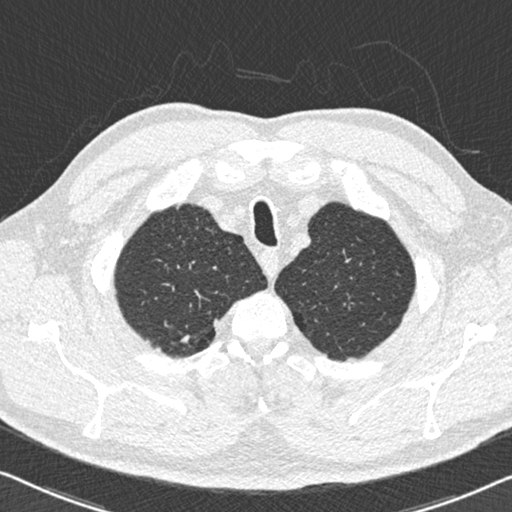
One axial slice (506 of 558, counting up from the lowest) of a chest CT acquired at 120 kVp with the B30f kernel; the image is 332 mm wide and the slice is 0.75 mm thick.
Pulmonary nodule at left=180, top=334, right=191, bottom=344 (box = the union of the readers' outlines on this slice), outlined by all four readers; median longest diameter on this slice 6.5 mm (readers' outlines 5.6–8.1 mm). Median ratings and the readers' spread, for the whole nodule: texture 5/5 (solid) at the median of four readers, spread 4/5 to 5/5 (solid); margin 4.5/5 at the median of four readers, spread 4/5 to 5/5 (circumscribed); median sphericity 3/5 (ovoid) (readers ranged 2/5 to 5/5 (round)); calcification: absent (three), solid calcification (one); internal structure soft tissue, all four readers agreeing; subtlety 3.5/5 at the median of four readers, spread 3–5; median malignancy likelihood 2/5 (readers ranged 1–3). Scale key (1–5): texture non-solid→solid, margin indistinct→circumscribed, sphericity linear→round, subtlety extremely subtle→obvious, malignancy likelihood highly unlikely→highly suspicious of cancer. Box edges are in pixels from the top-left corner of the image.